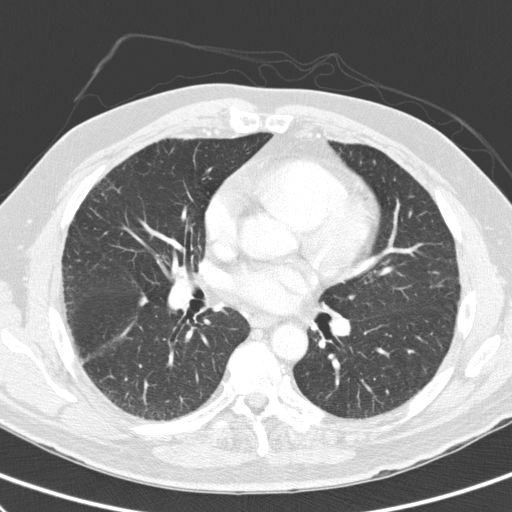
Axial chest CT slice 158 of 300 (counted from the lowest slice); 2.00 mm thick, image width 339 mm. Pulmonary nodule outlined by three of the four readers; box left=138, top=295, right=148, bottom=307 (the union of the readers' outlines on this slice); longest diameter on this slice 8.1 mm on average over the three outlines (7.7–8.9 mm). Ratings, by the readers' most common answer with dissent counted, for the whole nodule: texture 5/5 (solid), all three readers agreeing; margin 4/5, all three readers agreeing; sphericity 4/5 by two of three readers; the rest gave 3/5 (ovoid) (one); calcification absent, all three readers agreeing; internal structure soft tissue from all three readers; most readers (two of three) put subtlety at 4/5, others 5/5 (one); most readers (two of three) put malignancy likelihood at 3/5, others 4/5 (one). Scale key (1–5): texture non-solid→solid, margin indistinct→circumscribed, sphericity linear→round, subtlety extremely subtle→obvious, malignancy likelihood highly unlikely→highly suspicious of cancer. Box edges are in pixels from the top-left corner of the image.
Tube voltage 120 kVp; convolution kernel D.